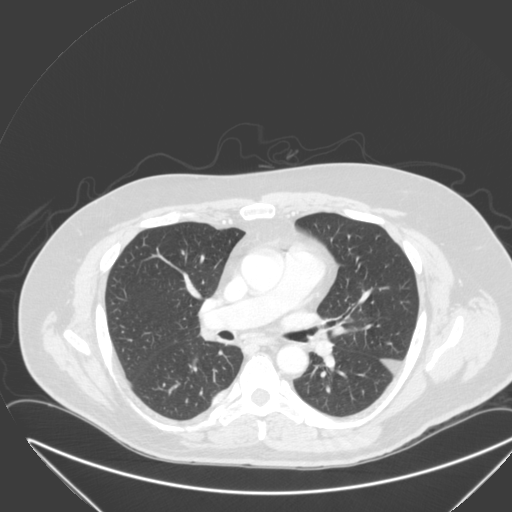
Axial chest CT slice 183 of 315 (counted from the lowest slice); tube voltage 120 kVp, convolution kernel B; slices 2.00 mm thick, image width 425 mm.
Pulmonary nodule at left=213, top=390, right=226, bottom=403 (box = that reader's outline on this slice), outlined by one of the four readers; longest diameter on this slice 15.3 mm. Ratings by that reader, for the whole nodule: texture 5/5 (solid); margin 4/5; sphericity 2/5; calcification absent; internal structure soft tissue; subtlety 5/5; malignancy likelihood 4/5. Scale key (1–5): texture non-solid→solid, margin indistinct→circumscribed, sphericity linear→round, subtlety extremely subtle→obvious, malignancy likelihood highly unlikely→highly suspicious of cancer. Box edges are in pixels from the top-left corner of the image.